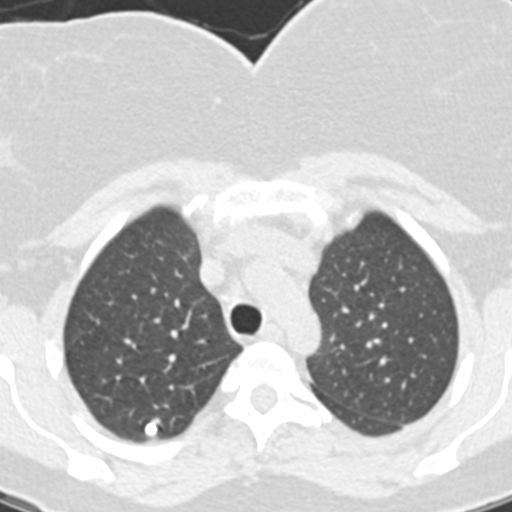
Axial chest CT slice 151 of 331 (counted from the lowest slice); tube voltage 130 kVp, convolution kernel B20s; slices 1.25 mm thick, image width 254 mm.
Pulmonary nodule, outlined by all four readers. Box on this slice left=144, top=422, right=158, bottom=436, the union of the readers' outlines on this slice; longest diameter on this slice 6.4–7.6 mm across the four outlines. Ratings across the readers, for the whole nodule: texture 5/5 (solid) from all four readers; margin 5/5 (circumscribed) from all four readers; sphericity from 4/5 to 5/5 (round) across the four readers; calcification: solid calcification (three), central calcification (one); internal structure soft tissue, all four readers agreeing; subtlety rated between 4 and 5 out of 5 by the four readers; malignancy likelihood 1/5, all four readers agreeing. Scale key (1–5): texture non-solid→solid, margin indistinct→circumscribed, sphericity linear→round, subtlety extremely subtle→obvious, malignancy likelihood highly unlikely→highly suspicious of cancer. Box edges are in pixels from the top-left corner of the image.